Chest CT, axial plane, 120 kVp, kernel STANDARD. Slice 402/458 from the bottom of the scan; thickness 1.25 mm; image width 300 mm.
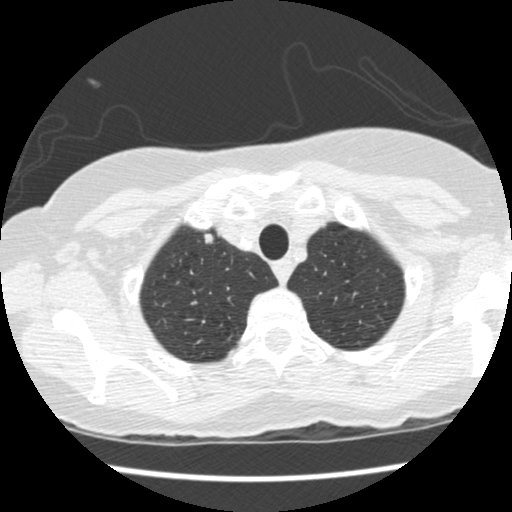
Pulmonary nodule outlined by all four readers; box left=204, top=233, right=214, bottom=244 (the union of the readers' outlines on this slice); median longest diameter on this slice 6.9 mm (readers' outlines 6.7–7.2 mm). Ratings, median across the readers with their spread, for the whole nodule: median texture 5/5 (solid) (readers ranged 4/5 to 5/5 (solid)); median margin 4.5/5 (readers ranged 4/5 to 5/5 (circumscribed)); sphericity 3.5/5 at the median of four readers, spread 3/5 (ovoid) to 5/5 (round); calcification absent, all four readers agreeing; internal structure soft tissue from all four readers; subtlety 4.5/5 at the median of four readers, spread 4–5; median malignancy likelihood 3.5/5 (readers ranged 2–4). Scale key (1–5): texture non-solid→solid, margin indistinct→circumscribed, sphericity linear→round, subtlety extremely subtle→obvious, malignancy likelihood highly unlikely→highly suspicious of cancer. Box edges are in pixels from the top-left corner of the image.